Chest CT, axial plane, 140 kVp, kernel B. Slice 169/305 from the bottom of the scan; thickness 2.00 mm; image width 427 mm.
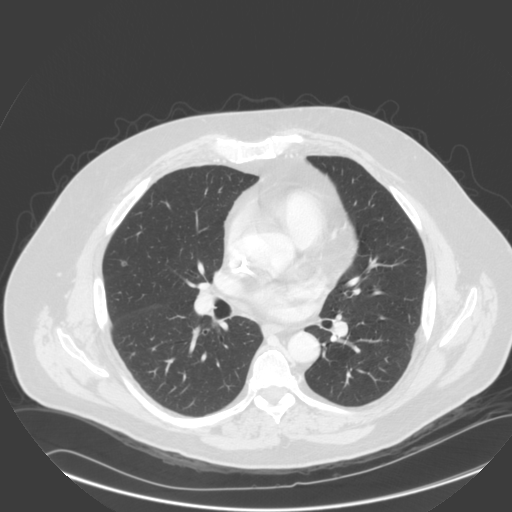
Pulmonary nodule outlined by three of the four readers; box left=120, top=260, right=128, bottom=267 (the union of the readers' outlines on this slice); median longest diameter on this slice 6.5 mm (readers' outlines 4.9–7.7 mm). Ratings, median across the readers with their spread, for the whole nodule: median texture 5/5 (solid) (readers ranged 3/5 (part-solid) to 5/5 (solid)); margin 4/5 at the median of three readers, spread 4/5 to 5/5 (circumscribed); sphericity 4/5 at the median of three readers, spread 4/5 to 5/5 (round); calcification absent from all three readers; internal structure soft tissue from all three readers; subtlety 4/5 from all three readers; median malignancy likelihood 3/5 (readers ranged 2–3). Scale key (1–5): texture non-solid→solid, margin indistinct→circumscribed, sphericity linear→round, subtlety extremely subtle→obvious, malignancy likelihood highly unlikely→highly suspicious of cancer. Box edges are in pixels from the top-left corner of the image.